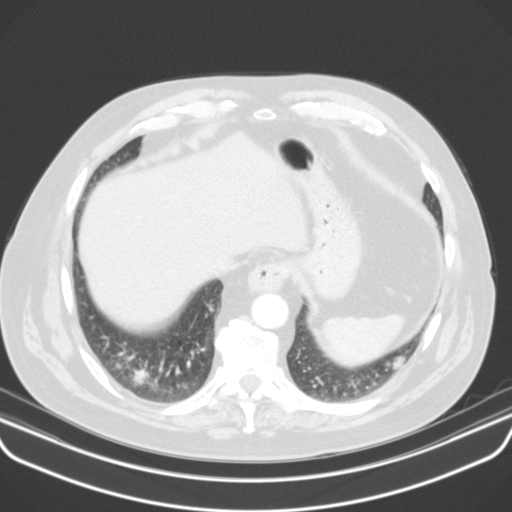
Axial chest CT slice 39 of 107 (counted from the lowest slice); 3.00 mm thick, image width 380 mm. Pulmonary nodule outlined by two of the four readers; box left=392, top=356, right=404, bottom=369 (the union of the readers' outlines on this slice); median longest diameter on this slice 10.9 mm (readers' outlines 10.5–11.3 mm). Ratings, median across the readers with their spread, for the whole nodule: median texture 4.5/5 (readers ranged 4/5 to 5/5 (solid)); margin 4/5 from both readers; sphericity 2.5/5 at the median of two readers, spread 2/5 to 3/5 (ovoid); calcification absent, both readers agreeing; internal structure soft tissue from both readers; median subtlety 4.5/5 (readers ranged 4–5); malignancy likelihood 2/5, both readers agreeing. Scale key (1–5): texture non-solid→solid, margin indistinct→circumscribed, sphericity linear→round, subtlety extremely subtle→obvious, malignancy likelihood highly unlikely→highly suspicious of cancer. Box edges are in pixels from the top-left corner of the image.
Acquired at 130 kVp and reconstructed with the B31s kernel.